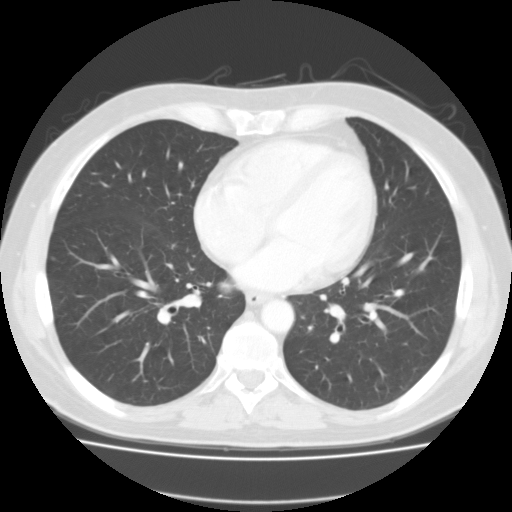
One axial slice (63 of 127, counting up from the lowest) of a chest CT acquired at 135 kVp with the FC01 kernel; the image is 384 mm wide and the slice is 3.00 mm thick.
Pulmonary nodule, outlined by one of the four readers. Box on this slice left=52, top=257, right=56, bottom=262, that reader's outline on this slice; longest diameter on this slice 4.4 mm. That reader's ratings, for the whole nodule: texture 2/5; margin 2/5; sphericity 3/5 (ovoid); calcification absent; internal structure soft tissue; subtlety 1/5; malignancy likelihood 3/5. Scale key (1–5): texture non-solid→solid, margin indistinct→circumscribed, sphericity linear→round, subtlety extremely subtle→obvious, malignancy likelihood highly unlikely→highly suspicious of cancer. Box edges are in pixels from the top-left corner of the image.